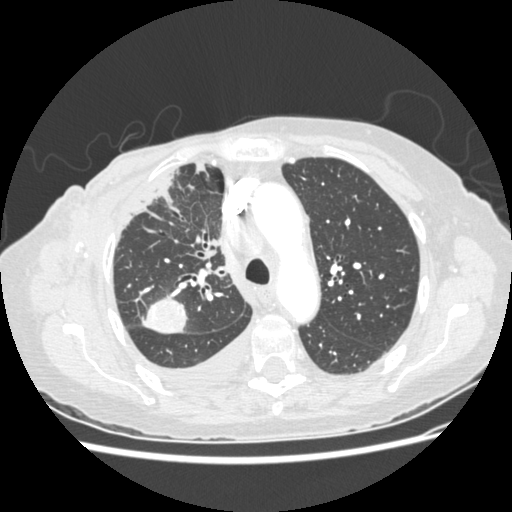
Slice 185/238 of a chest CT, counting up from the lowest; image width 340 mm, slice thickness 1.25 mm. Pulmonary nodule, outlined by two of the four readers. Box on this slice left=142, top=297, right=188, bottom=333, the union of the readers' outlines on this slice; median longest diameter on this slice 29.2 mm (readers' outlines 28.4–30.0 mm). Median ratings and the readers' spread, for the whole nodule: texture 5/5 (solid), both readers agreeing; margin 4.5/5 at the median of two readers, spread 4/5 to 5/5 (circumscribed); sphericity 4/5, both readers agreeing; calcification absent from both readers; internal structure soft tissue, both readers agreeing; subtlety 5/5, both readers agreeing; median malignancy likelihood 4/5 (readers ranged 3–5). Scale key (1–5): texture non-solid→solid, margin indistinct→circumscribed, sphericity linear→round, subtlety extremely subtle→obvious, malignancy likelihood highly unlikely→highly suspicious of cancer. Box edges are in pixels from the top-left corner of the image.
Tube voltage 120 kVp; convolution kernel STANDARD.